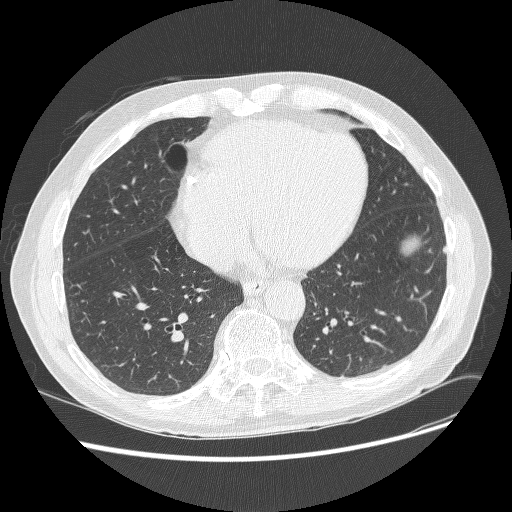
Axial slice 106 of 268 of a chest CT (slice 1 is the lowest), reconstructed with the BONE kernel at 120 kVp; 1.25 mm slice thickness and 380 mm image width.
Pulmonary nodule outlined by two of the four readers; box left=442, top=246, right=447, bottom=254 (the union of the readers' outlines on this slice); median longest diameter on this slice 5.7 mm (readers' outlines 5.0–6.3 mm). Ratings, median across the readers with their spread, for the whole nodule: texture 4.5/5 at the median of two readers, spread 4/5 to 5/5 (solid); median margin 3.5/5 (readers ranged 2/5 to 5/5 (circumscribed)); median sphericity 4/5 (readers ranged 3/5 (ovoid) to 5/5 (round)); calcification absent, both readers agreeing; internal structure soft tissue from both readers; subtlety 4/5, both readers agreeing; malignancy likelihood 3/5, both readers agreeing. Scale key (1–5): texture non-solid→solid, margin indistinct→circumscribed, sphericity linear→round, subtlety extremely subtle→obvious, malignancy likelihood highly unlikely→highly suspicious of cancer. Box edges are in pixels from the top-left corner of the image.